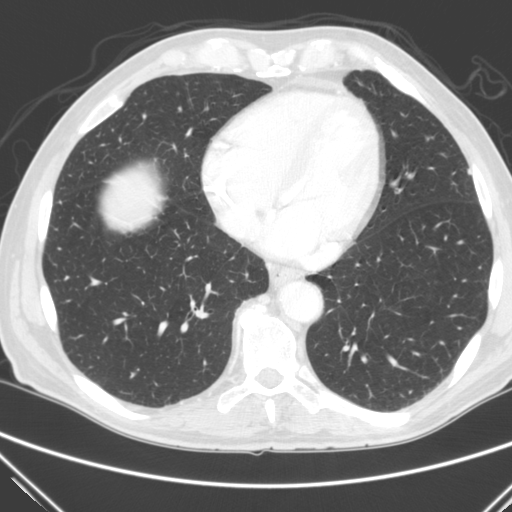
Chest CT, axial plane, 120 kVp, kernel C. Slice 88/290 from the bottom of the scan; thickness 2.00 mm; image width 349 mm.
Pulmonary nodule at left=467, top=168, right=471, bottom=175 (box = that reader's outline on this slice), outlined by one of the four readers; longest diameter on this slice 5.2 mm. Ratings by that reader, for the whole nodule: texture 5/5 (solid); margin 4/5; sphericity 4/5; calcification absent; internal structure soft tissue; subtlety 5/5; malignancy likelihood 3/5. Scale key (1–5): texture non-solid→solid, margin indistinct→circumscribed, sphericity linear→round, subtlety extremely subtle→obvious, malignancy likelihood highly unlikely→highly suspicious of cancer. Box edges are in pixels from the top-left corner of the image.